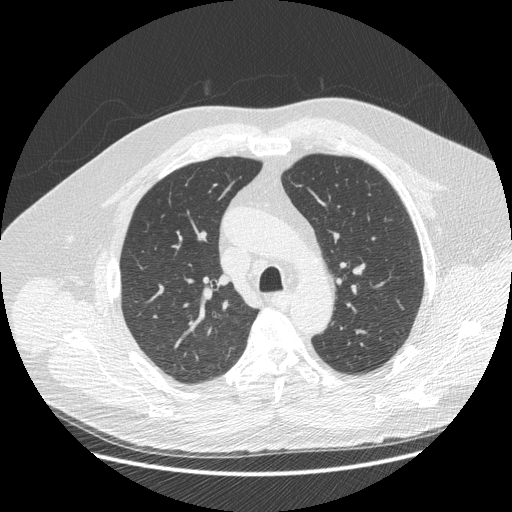
Axial chest CT slice 344 of 477 (counted from the lowest slice); 1.25 mm thick, image width 400 mm. This slice carries no reader outline of a nodule 3 mm or larger.
Scan settings: 120 kVp, STANDARD reconstruction kernel.